Axial slice 48 of 118 of a chest CT (slice 1 is the lowest), reconstructed with the FC01 kernel at 135 kVp; 3.00 mm slice thickness and 340 mm image width.
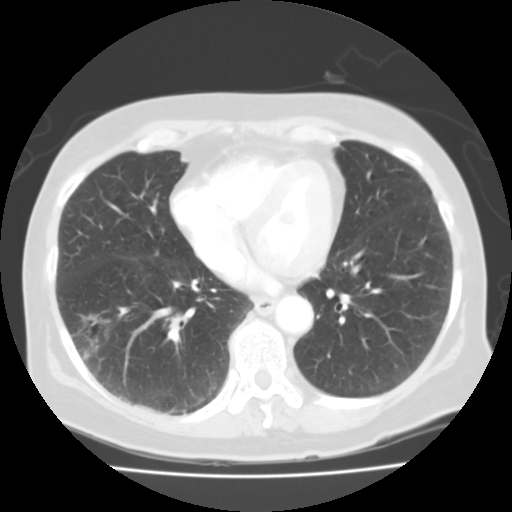
Pulmonary nodule, outlined by all four readers. Box on this slice left=72, top=312, right=114, bottom=360, the union of the readers' outlines on this slice; longest diameter on this slice 31.7 mm on average over the four outlines (29.6–34.3 mm). Ratings, by the readers' most common answer with dissent counted, for the whole nodule: texture 1/5 (non-solid) by two of four readers; the rest gave 2/5 (one), 3/5 (part-solid) (one); margin 2/5 by two of four readers; the rest gave 1/5 (indistinct) (one), 3/5 (one); most readers (three of four) put sphericity at 4/5, others 5/5 (round) (one); calcification absent, all four readers agreeing; internal structure soft tissue, all four readers agreeing; subtlety 5/5, all four readers agreeing; malignancy likelihood split among the readers: 2/5 (one), 3/5 (one), 4/5 (one), 5/5 (one). Scale key (1–5): texture non-solid→solid, margin indistinct→circumscribed, sphericity linear→round, subtlety extremely subtle→obvious, malignancy likelihood highly unlikely→highly suspicious of cancer. Box edges are in pixels from the top-left corner of the image.